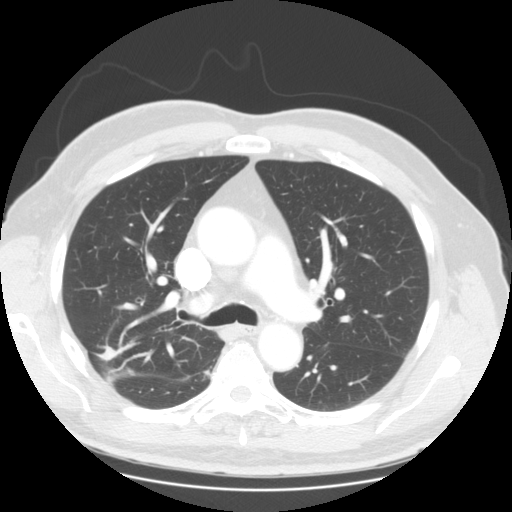
Slice 100/145 of a chest CT, counting up from the lowest; image width 400 mm, slice thickness 2.50 mm. Pulmonary nodule, outlined by three of the four readers, two of them on this slice. Box on this slice left=99, top=346, right=118, bottom=360, the union of the readers' outlines on this slice; median longest diameter on this slice 14.1 mm (readers' outlines 13.1–15.2 mm). Median ratings and the readers' spread, for the whole nodule: texture 5/5 (solid) at the median of three readers, spread 4/5 to 5/5 (solid); median margin 4/5 (readers ranged 2/5 to 4/5); median sphericity 3/5 (ovoid) (readers ranged 2/5 to 5/5 (round)); calcification absent, all three readers agreeing; internal structure soft tissue, all three readers agreeing; subtlety 5/5 from all three readers; malignancy likelihood 4/5 at the median of three readers, spread 3–5. Scale key (1–5): texture non-solid→solid, margin indistinct→circumscribed, sphericity linear→round, subtlety extremely subtle→obvious, malignancy likelihood highly unlikely→highly suspicious of cancer. Box edges are in pixels from the top-left corner of the image.
Tube voltage 120 kVp; convolution kernel STANDARD.